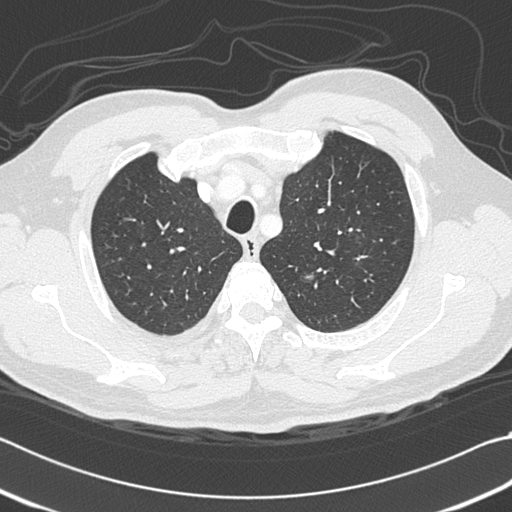
One axial slice (263 of 312, counting up from the lowest) of a chest CT acquired at 120 kVp with the B45f kernel; the image is 340 mm wide and the slice is 1.00 mm thick.
Pulmonary nodule outlined by one of the four readers; box left=305, top=275, right=313, bottom=279 (that reader's outline on this slice); longest diameter on this slice 5.7 mm. That reader's ratings, for the whole nodule: texture 1/5 (non-solid); margin 2/5; sphericity 4/5; calcification absent; internal structure soft tissue; subtlety 1/5; malignancy likelihood 3/5. Scale key (1–5): texture non-solid→solid, margin indistinct→circumscribed, sphericity linear→round, subtlety extremely subtle→obvious, malignancy likelihood highly unlikely→highly suspicious of cancer. Box edges are in pixels from the top-left corner of the image.